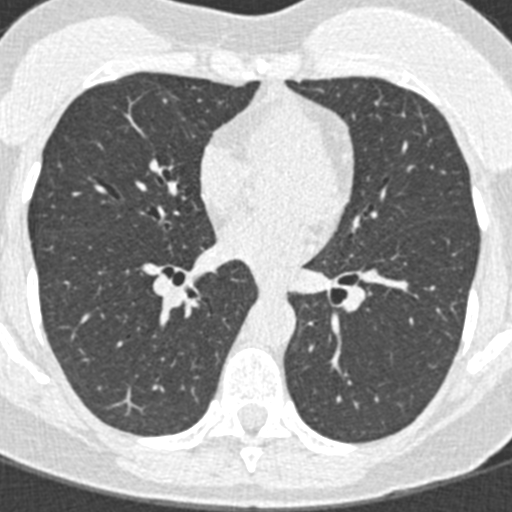
Chest CT, axial plane, 120 kVp, kernel B30f. Slice 172/376 from the bottom of the scan; thickness 0.75 mm; image width 236 mm.
Pulmonary nodule, outlined by one of the four readers. Box on this slice left=163, top=98, right=168, bottom=103, that reader's outline on this slice; longest diameter on this slice 3.3 mm. That reader's ratings, for the whole nodule: texture 5/5 (solid); margin 5/5 (circumscribed); sphericity 5/5 (round); calcification absent; internal structure soft tissue; subtlety 5/5; malignancy likelihood 3/5. Scale key (1–5): texture non-solid→solid, margin indistinct→circumscribed, sphericity linear→round, subtlety extremely subtle→obvious, malignancy likelihood highly unlikely→highly suspicious of cancer. Box edges are in pixels from the top-left corner of the image.